Axial chest CT slice 181 of 328 (counted from the lowest slice); tube voltage 120 kVp, convolution kernel D; slices 2.00 mm thick, image width 380 mm.
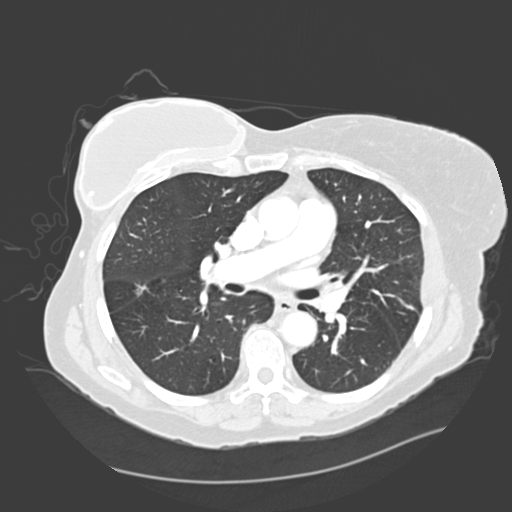
Pulmonary nodule, outlined by all four readers. Box on this slice left=135, top=284, right=149, bottom=297, the union of the readers' outlines on this slice; the four outlines give a longest diameter on this slice between 3.1 and 11.3 mm. The readers' ratings, as ranges where they differ, for the whole nodule: texture from 3/5 (part-solid) to 5/5 (solid) across the four readers; margin from 2/5 to 4/5 across the four readers; sphericity from 2/5 to 3/5 (ovoid) across the four readers; calcification absent, all four readers agreeing; internal structure soft tissue from all four readers; subtlety from 4/5 to 5/5 across the four readers; malignancy likelihood from 3/5 to 5/5 across the four readers. Scale key (1–5): texture non-solid→solid, margin indistinct→circumscribed, sphericity linear→round, subtlety extremely subtle→obvious, malignancy likelihood highly unlikely→highly suspicious of cancer. Box edges are in pixels from the top-left corner of the image.